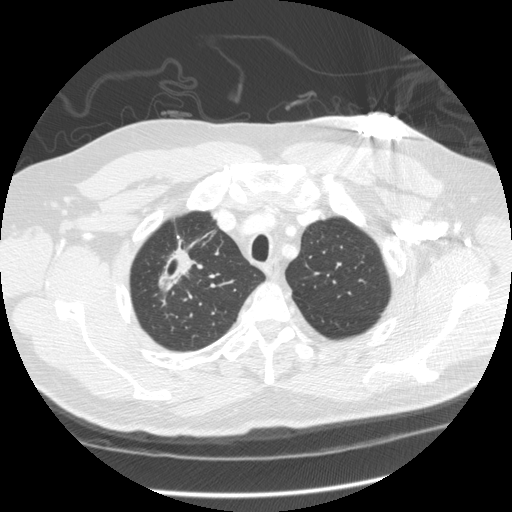
Chest CT, axial plane, 120 kVp, kernel STANDARD. Slice 259/305 from the bottom of the scan; thickness 1.25 mm; image width 375 mm.
Pulmonary nodule at left=158, top=240, right=197, bottom=296 (box = the union of the readers' outlines on this slice), outlined by three of the four readers; median longest diameter on this slice 41.0 mm (readers' outlines 33.7–41.5 mm). Ratings, median across the readers with their spread, for the whole nodule: texture 4/5 at the median of three readers, spread 3/5 (part-solid) to 5/5 (solid); median margin 3/5 (readers ranged 1/5 (indistinct) to 4/5); sphericity 3/5 (ovoid) at the median of three readers, spread 2/5 to 3/5 (ovoid); calcification absent, all three readers agreeing; internal structure soft tissue from all three readers; subtlety 5/5, all three readers agreeing; malignancy likelihood 5/5, all three readers agreeing. Scale key (1–5): texture non-solid→solid, margin indistinct→circumscribed, sphericity linear→round, subtlety extremely subtle→obvious, malignancy likelihood highly unlikely→highly suspicious of cancer. Box edges are in pixels from the top-left corner of the image.